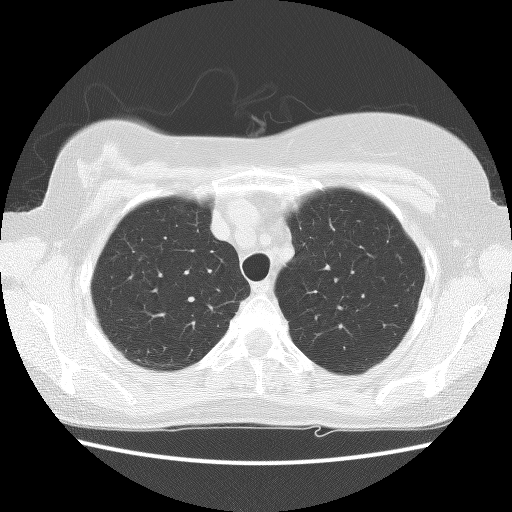
Slice 97/122 of a chest CT, counting up from the lowest; image width 340 mm, slice thickness 2.50 mm. Pulmonary nodule outlined by one of the four readers; box left=139, top=256, right=142, bottom=261 (that reader's outline on this slice); longest diameter on this slice 3.4 mm. That reader's ratings, for the whole nodule: texture 3/5 (part-solid); margin 2/5; sphericity 3/5 (ovoid); calcification absent; internal structure soft tissue; subtlety 4/5; malignancy likelihood 3/5. Scale key (1–5): texture non-solid→solid, margin indistinct→circumscribed, sphericity linear→round, subtlety extremely subtle→obvious, malignancy likelihood highly unlikely→highly suspicious of cancer. Box edges are in pixels from the top-left corner of the image.
Acquired at 140 kVp and reconstructed with the BONE kernel.